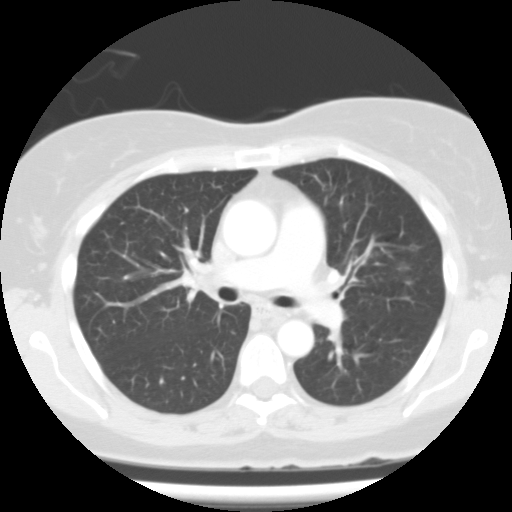
Chest CT, axial plane, 135 kVp, kernel FC01. Slice 61/98 from the bottom of the scan; thickness 3.00 mm; image width 326 mm.
Pulmonary nodule, outlined by all four readers, one of them on this slice. Box on this slice left=397, top=262, right=408, bottom=271, the one reader's outline on this slice; longest diameter on this slice 8.0 mm. Ratings, by the readers' most common answer with dissent counted, for the whole nodule: texture 5/5 (solid) by three of four readers; the rest gave 4/5 (one); margin 4/5 by two of four readers; the rest gave 2/5 (one), 5/5 (circumscribed) (one); sphericity 5/5 (round) from all four readers; calcification absent from all four readers; internal structure soft tissue, all four readers agreeing; most readers (three of four) put subtlety at 5/5, others 4/5 (one); malignancy likelihood 3/5 by two of four readers; the rest gave 4/5 (one), 5/5 (one). Scale key (1–5): texture non-solid→solid, margin indistinct→circumscribed, sphericity linear→round, subtlety extremely subtle→obvious, malignancy likelihood highly unlikely→highly suspicious of cancer. Box edges are in pixels from the top-left corner of the image.